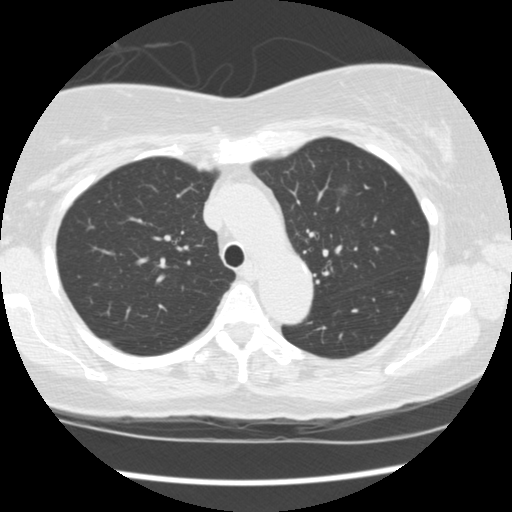
Slice 107/149 of a chest CT, counting up from the lowest; image width 320 mm, slice thickness 2.50 mm. Pulmonary nodule outlined by two of the four readers; box left=339, top=185, right=347, bottom=195 (the union of the readers' outlines on this slice); median longest diameter on this slice 6.3 mm (readers' outlines 5.9–6.8 mm). Median ratings and the readers' spread, for the whole nodule: texture 1.5/5 at the median of two readers, spread 1/5 (non-solid) to 2/5; median margin 1.5/5 (readers ranged 1/5 (indistinct) to 2/5); sphericity 3/5 (ovoid), both readers agreeing; calcification absent, both readers agreeing; internal structure soft tissue, both readers agreeing; subtlety 1.5/5 at the median of two readers, spread 1–2; malignancy likelihood 2.5/5 at the median of two readers, spread 2–3. Scale key (1–5): texture non-solid→solid, margin indistinct→circumscribed, sphericity linear→round, subtlety extremely subtle→obvious, malignancy likelihood highly unlikely→highly suspicious of cancer. Box edges are in pixels from the top-left corner of the image.
Tube voltage 120 kVp; convolution kernel STANDARD.